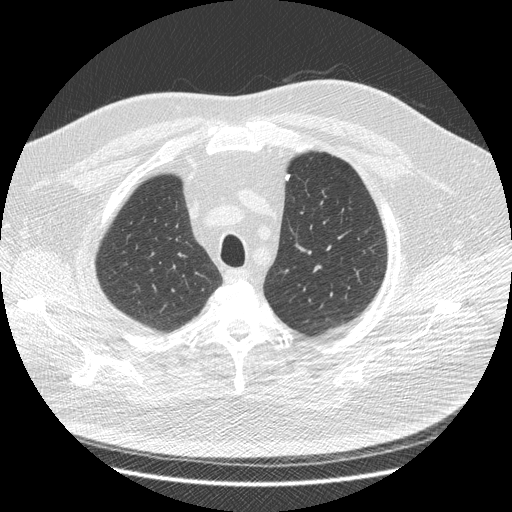
Axial slice 354 of 426 of a chest CT (slice 1 is the lowest), reconstructed with the STANDARD kernel at 120 kVp; 1.25 mm slice thickness and 380 mm image width.
Pulmonary nodule at left=285, top=173, right=290, bottom=181 (box = the union of the readers' outlines on this slice), outlined by three of the four readers; longest diameter on this slice 5.4 mm on average over the three outlines (4.8–6.0 mm). Ratings, by the readers' most common answer with dissent counted, for the whole nodule: texture 5/5 (solid) from all three readers; margin 5/5 (circumscribed), all three readers agreeing; sphericity 4/5 by two of three readers; the rest gave 2/5 (one); calcification solid calcification from all three readers; internal structure soft tissue, all three readers agreeing; subtlety 5/5 by two of three readers; the rest gave 4/5 (one); malignancy likelihood 1/5 from all three readers. Scale key (1–5): texture non-solid→solid, margin indistinct→circumscribed, sphericity linear→round, subtlety extremely subtle→obvious, malignancy likelihood highly unlikely→highly suspicious of cancer. Box edges are in pixels from the top-left corner of the image.